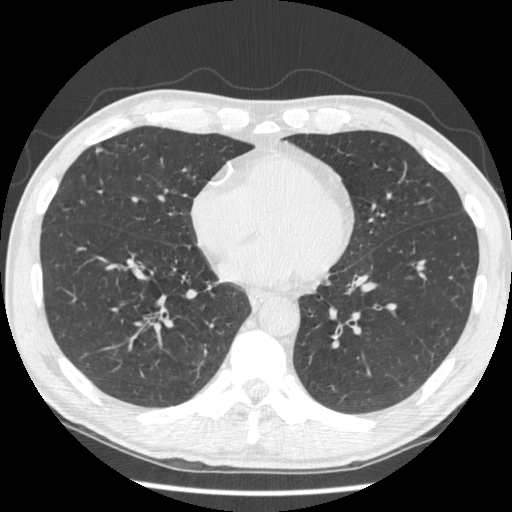
Axial chest CT slice 175 of 506 (counted from the lowest slice); tube voltage 120 kVp, convolution kernel STANDARD; slices 1.25 mm thick, image width 340 mm.
Pulmonary nodule, outlined by one of the four readers. Box on this slice left=95, top=148, right=103, bottom=156, that reader's outline on this slice; longest diameter on this slice 7.1 mm. Ratings by that reader, for the whole nodule: texture 4/5; margin 4/5; sphericity 2/5; calcification absent; internal structure soft tissue; subtlety 4/5; malignancy likelihood 2/5. Scale key (1–5): texture non-solid→solid, margin indistinct→circumscribed, sphericity linear→round, subtlety extremely subtle→obvious, malignancy likelihood highly unlikely→highly suspicious of cancer. Box edges are in pixels from the top-left corner of the image.